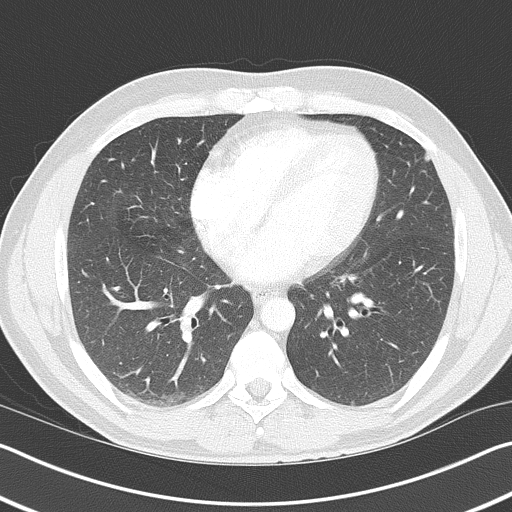
Axial chest CT slice 198 of 368 (counted from the lowest slice); tube voltage 120 kVp, convolution kernel B70f; slices 2.00 mm thick, image width 338 mm.
Pulmonary nodule at left=424, top=153, right=430, bottom=162 (box = that reader's outline on this slice), outlined by one of the four readers; longest diameter on this slice 6.3 mm. Ratings by that reader, for the whole nodule: texture 1/5 (non-solid); margin 2/5; sphericity 5/5 (round); calcification absent; internal structure soft tissue; subtlety 1/5; malignancy likelihood 2/5. Scale key (1–5): texture non-solid→solid, margin indistinct→circumscribed, sphericity linear→round, subtlety extremely subtle→obvious, malignancy likelihood highly unlikely→highly suspicious of cancer. Box edges are in pixels from the top-left corner of the image.